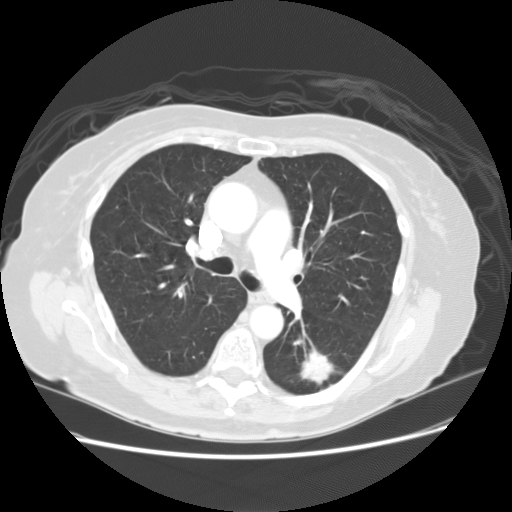
Axial slice 89 of 133 of a chest CT (slice 1 is the lowest), reconstructed with the STANDARD kernel at 120 kVp; 2.50 mm slice thickness and 360 mm image width.
Pulmonary nodule outlined by all four readers; box left=298, top=347, right=339, bottom=387 (the union of the readers' outlines on this slice); the four outlines give a longest diameter on this slice between 25.9 and 28.8 mm. Ratings across the readers, for the whole nodule: texture from 4/5 to 5/5 (solid) across the four readers; margin from 2/5 to 4/5 across the four readers; sphericity from 3/5 (ovoid) to 5/5 (round) across the four readers; calcification absent from all four readers; internal structure soft tissue from all four readers; subtlety 5/5 from all four readers; malignancy likelihood 4–5/5 (the readers disagree). Scale key (1–5): texture non-solid→solid, margin indistinct→circumscribed, sphericity linear→round, subtlety extremely subtle→obvious, malignancy likelihood highly unlikely→highly suspicious of cancer. Box edges are in pixels from the top-left corner of the image.